Chest CT, axial plane, 120 kVp, kernel B30f. Slice 184/538 from the bottom of the scan; thickness 0.75 mm; image width 310 mm.
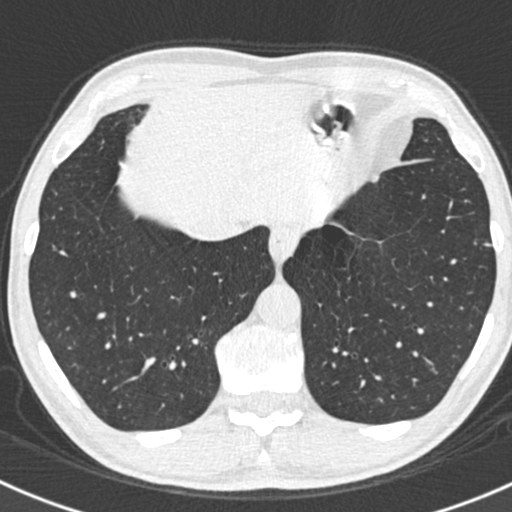
Pulmonary nodule, outlined by two of the four readers, one of them on this slice. Box on this slice left=484, top=243, right=491, bottom=247, the one reader's outline on this slice; longest diameter on this slice 4.6 mm. Ratings, by the readers' most common answer with dissent counted, for the whole nodule: texture 5/5 (solid) from both readers; margin split among the readers: 4/5 (one), 5/5 (circumscribed) (one); sphericity split among the readers: 2/5 (one), 3/5 (ovoid) (one); calcification solid calcification, both readers agreeing; internal structure soft tissue, both readers agreeing; subtlety 3/5 from both readers; malignancy likelihood 1/5 from both readers. Scale key (1–5): texture non-solid→solid, margin indistinct→circumscribed, sphericity linear→round, subtlety extremely subtle→obvious, malignancy likelihood highly unlikely→highly suspicious of cancer. Box edges are in pixels from the top-left corner of the image.